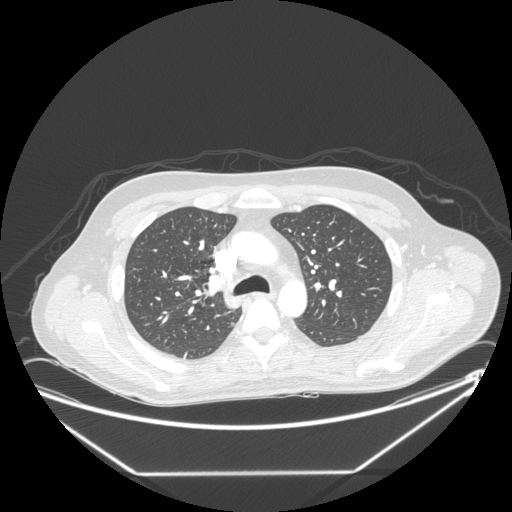
Axial chest CT slice 164 of 246 (counted from the lowest slice); tube voltage 120 kVp, convolution kernel STANDARD; slices 1.25 mm thick, image width 440 mm.
Pulmonary nodule, outlined by three of the four readers. Box on this slice left=230, top=322, right=235, bottom=326, the union of the readers' outlines on this slice; median longest diameter on this slice 3.5 mm (readers' outlines 3.1–4.3 mm). Median ratings and the readers' spread, for the whole nodule: texture 5/5 (solid) from all three readers; margin 5/5 (circumscribed) at the median of three readers, spread 4/5 to 5/5 (circumscribed); sphericity 5/5 (round) at the median of three readers, spread 4/5 to 5/5 (round); calcification absent from all three readers; internal structure soft tissue from all three readers; subtlety 3/5, all three readers agreeing; malignancy likelihood 3/5, all three readers agreeing. Scale key (1–5): texture non-solid→solid, margin indistinct→circumscribed, sphericity linear→round, subtlety extremely subtle→obvious, malignancy likelihood highly unlikely→highly suspicious of cancer. Box edges are in pixels from the top-left corner of the image.